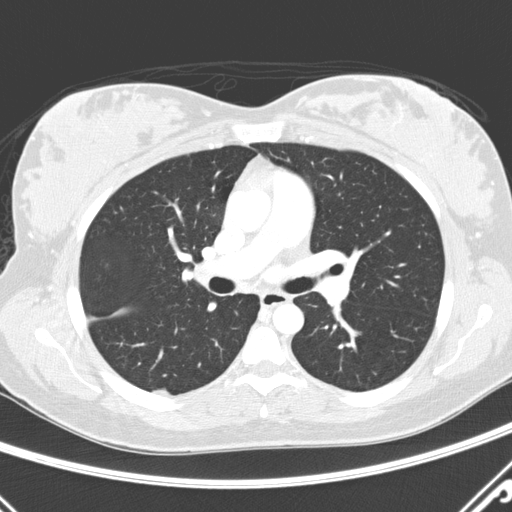
This is axial slice 176 of 290 (slice 1 is the lowest) of a chest CT; the image is 332 mm wide and the slice is 2.00 mm thick. Pulmonary nodule at left=152, top=387, right=170, bottom=395 (box = that reader's outline on this slice), outlined by one of the four readers; longest diameter on this slice 12.0 mm. Ratings by that reader, for the whole nodule: texture 5/5 (solid); margin 5/5 (circumscribed); sphericity 3/5 (ovoid); calcification absent; internal structure soft tissue; subtlety 5/5; malignancy likelihood 3/5. Scale key (1–5): texture non-solid→solid, margin indistinct→circumscribed, sphericity linear→round, subtlety extremely subtle→obvious, malignancy likelihood highly unlikely→highly suspicious of cancer. Box edges are in pixels from the top-left corner of the image.
Scan settings: 120 kVp, D reconstruction kernel.